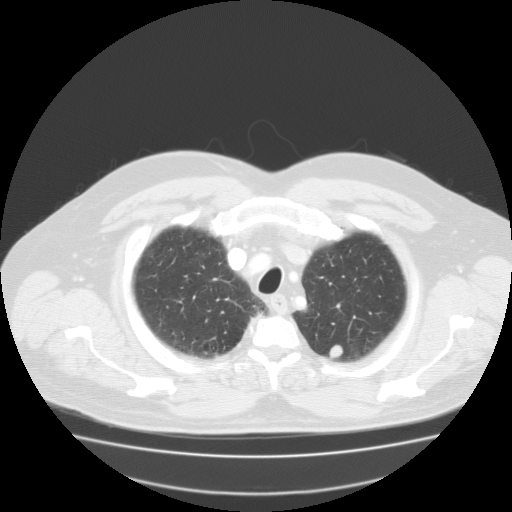
One axial slice (103 of 124, counting up from the lowest) of a chest CT acquired at 135 kVp with the FC01 kernel; the image is 437 mm wide and the slice is 3.00 mm thick.
Pulmonary nodule outlined by all four readers; box left=329, top=345, right=343, bottom=359 (the union of the readers' outlines on this slice); longest diameter on this slice 12.3–14.2 mm across the four outlines. The readers' ratings, as ranges where they differ, for the whole nodule: texture 5/5 (solid) from all four readers; margin from 4/5 to 5/5 (circumscribed) across the four readers; sphericity from 3/5 (ovoid) to 5/5 (round) across the four readers; calcification absent from all four readers; internal structure soft tissue, all four readers agreeing; subtlety 4–5/5 (the readers disagree); malignancy likelihood from 3/5 to 4/5 across the four readers. Scale key (1–5): texture non-solid→solid, margin indistinct→circumscribed, sphericity linear→round, subtlety extremely subtle→obvious, malignancy likelihood highly unlikely→highly suspicious of cancer. Box edges are in pixels from the top-left corner of the image.